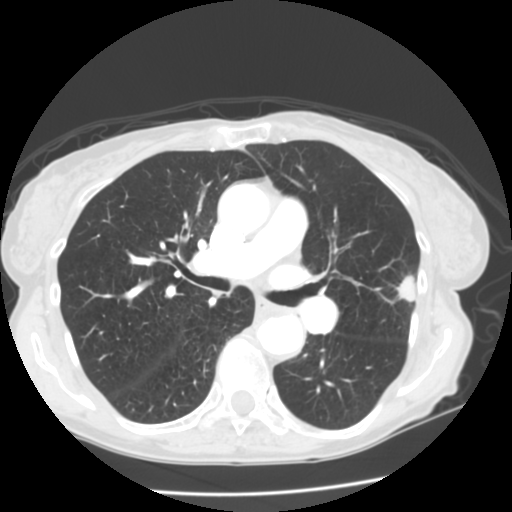
Axial slice 84 of 141 of a chest CT (slice 1 is the lowest), reconstructed with the STANDARD kernel at 120 kVp; 2.50 mm slice thickness and 320 mm image width.
Pulmonary nodule at left=395, top=274, right=416, bottom=303 (box = the union of the readers' outlines on this slice), outlined by all four readers; median longest diameter on this slice 17.5 mm (readers' outlines 17.1–19.9 mm). Median ratings and the readers' spread, for the whole nodule: texture 4.5/5 at the median of four readers, spread 4/5 to 5/5 (solid); median margin 4/5 (readers ranged 3/5 to 5/5 (circumscribed)); median sphericity 3.5/5 (readers ranged 3/5 (ovoid) to 5/5 (round)); calcification absent, all four readers agreeing; internal structure soft tissue from all four readers; subtlety 5/5, all four readers agreeing; malignancy likelihood 4/5 at the median of four readers, spread 3–5. Scale key (1–5): texture non-solid→solid, margin indistinct→circumscribed, sphericity linear→round, subtlety extremely subtle→obvious, malignancy likelihood highly unlikely→highly suspicious of cancer. Box edges are in pixels from the top-left corner of the image.